Axial slice 310 of 375 of a chest CT (slice 1 is the lowest), reconstructed with the STANDARD kernel at 120 kVp; 1.25 mm slice thickness and 320 mm image width.
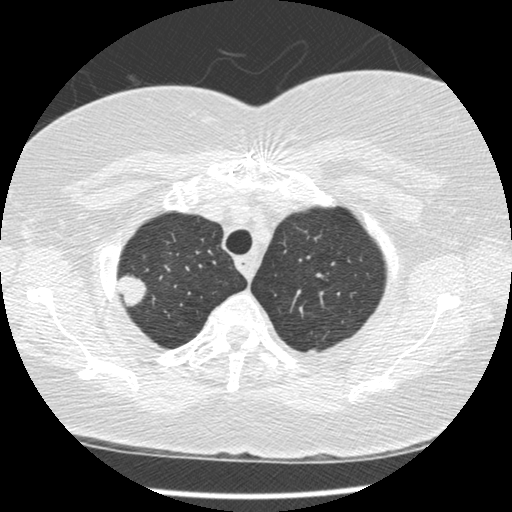
Pulmonary nodule outlined by all four readers; box left=116, top=274, right=148, bottom=308 (the union of the readers' outlines on this slice); longest diameter on this slice 20.8 mm on average over the four outlines (19.4–22.2 mm). The readers' prevailing ratings and who disagreed, for the whole nodule: texture 5/5 (solid) by three of four readers; the rest gave 4/5 (one); margin 4/5 by two of four readers; the rest gave 3/5 (one), 5/5 (circumscribed) (one); sphericity split among the readers: 2/5 (one), 3/5 (ovoid) (one), 4/5 (one), 5/5 (round) (one); calcification absent, all four readers agreeing; internal structure soft tissue, all four readers agreeing; subtlety 5/5, all four readers agreeing; malignancy likelihood 5/5 by three of four readers; the rest gave 3/5 (one). Scale key (1–5): texture non-solid→solid, margin indistinct→circumscribed, sphericity linear→round, subtlety extremely subtle→obvious, malignancy likelihood highly unlikely→highly suspicious of cancer. Box edges are in pixels from the top-left corner of the image.